Chest CT, axial plane, 120 kVp, kernel BONE. Slice 198/241 from the bottom of the scan; thickness 1.25 mm; image width 312 mm.
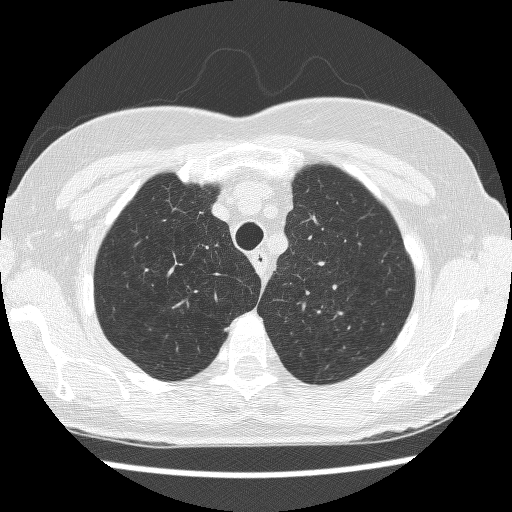
Pulmonary nodule at left=223, top=326, right=229, bottom=332 (box = that reader's outline on this slice), outlined by one of the four readers; longest diameter on this slice 4.8 mm. Ratings by that reader, for the whole nodule: texture 4/5; margin 4/5; sphericity 3/5 (ovoid); calcification absent; internal structure soft tissue; subtlety 4/5; malignancy likelihood 4/5. Scale key (1–5): texture non-solid→solid, margin indistinct→circumscribed, sphericity linear→round, subtlety extremely subtle→obvious, malignancy likelihood highly unlikely→highly suspicious of cancer. Box edges are in pixels from the top-left corner of the image.